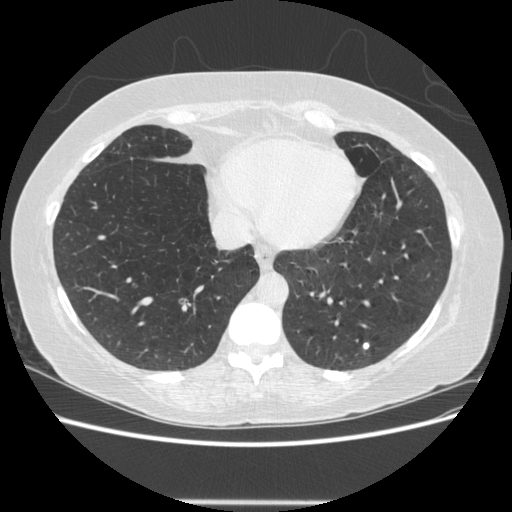
Chest CT, axial plane, 120 kVp, kernel STANDARD. Slice 168/513 from the bottom of the scan; thickness 1.25 mm; image width 360 mm.
Pulmonary nodule at left=362, top=342, right=370, bottom=350 (box = the union of the readers' outlines on this slice), outlined by all four readers; longest diameter on this slice 4.7–6.6 mm across the four outlines. The readers' ratings, as ranges where they differ, for the whole nodule: texture 5/5 (solid), all four readers agreeing; margin from 1/5 (indistinct) to 5/5 (circumscribed) across the four readers; sphericity from 3/5 (ovoid) to 5/5 (round) across the four readers; calcification: solid calcification (three), absent (one); internal structure soft tissue from all four readers; subtlety from 4/5 to 5/5 across the four readers; malignancy likelihood 1–4/5 (the readers disagree). Scale key (1–5): texture non-solid→solid, margin indistinct→circumscribed, sphericity linear→round, subtlety extremely subtle→obvious, malignancy likelihood highly unlikely→highly suspicious of cancer. Box edges are in pixels from the top-left corner of the image.